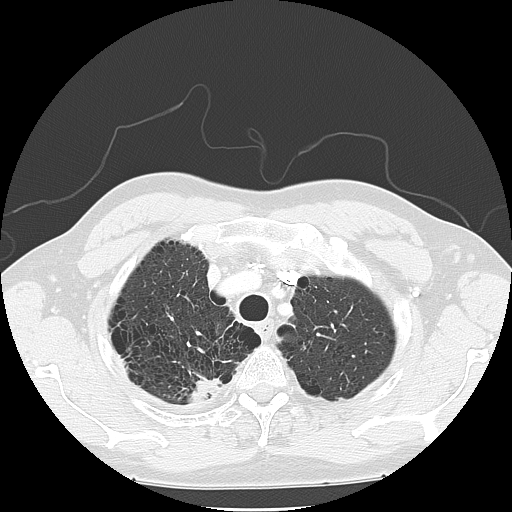
Axial chest CT slice 111 of 133 (counted from the lowest slice); 2.50 mm thick, image width 360 mm. Pulmonary nodule outlined by one of the four readers; box left=188, top=379, right=222, bottom=401 (that reader's outline on this slice); longest diameter on this slice 27.5 mm. That reader's ratings, for the whole nodule: texture 5/5 (solid); margin 3/5; sphericity 3/5 (ovoid); calcification absent; internal structure soft tissue; subtlety 5/5; malignancy likelihood 2/5. Scale key (1–5): texture non-solid→solid, margin indistinct→circumscribed, sphericity linear→round, subtlety extremely subtle→obvious, malignancy likelihood highly unlikely→highly suspicious of cancer. Box edges are in pixels from the top-left corner of the image.
Tube voltage 120 kVp; convolution kernel LUNG.